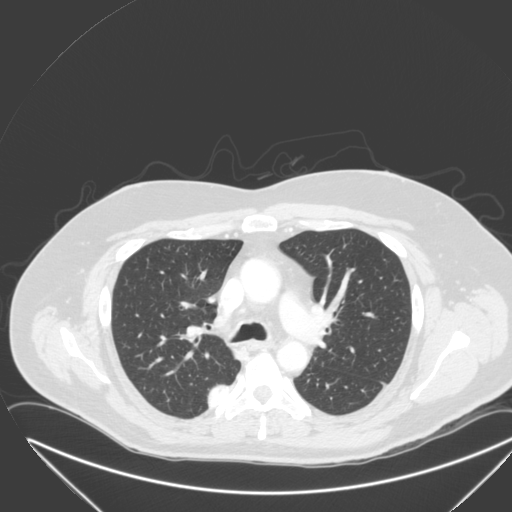
Axial chest CT slice 209 of 315 (counted from the lowest slice); tube voltage 120 kVp, convolution kernel B; slices 2.00 mm thick, image width 425 mm.
Pulmonary nodule outlined by one of the four readers; box left=209, top=386, right=228, bottom=407 (that reader's outline on this slice); longest diameter on this slice 22.4 mm. Ratings by that reader, for the whole nodule: texture 5/5 (solid); margin 4/5; sphericity 2/5; calcification absent; internal structure soft tissue; subtlety 5/5; malignancy likelihood 4/5. Scale key (1–5): texture non-solid→solid, margin indistinct→circumscribed, sphericity linear→round, subtlety extremely subtle→obvious, malignancy likelihood highly unlikely→highly suspicious of cancer. Box edges are in pixels from the top-left corner of the image.